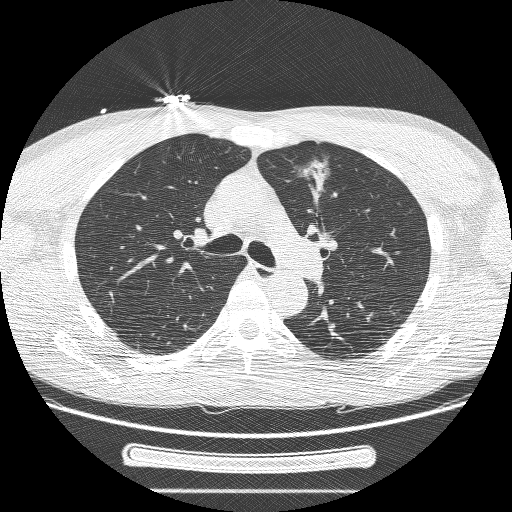
This is axial slice 159 of 244 (slice 1 is the lowest) of a chest CT; the image is 373 mm wide and the slice is 1.25 mm thick. Pulmonary nodule outlined by three of the four readers, two of them on this slice; box left=292, top=155, right=332, bottom=206 (the union of the readers' outlines on this slice); the two outlines give a longest diameter on this slice between 36.9 and 37.3 mm. The readers' ratings, as ranges where they differ, for the whole nodule: texture from 3/5 (part-solid) to 5/5 (solid) across the three readers; margin from 1/5 (indistinct) to 3/5 across the three readers; sphericity from 2/5 to 4/5 across the three readers; calcification absent from all three readers; internal structure soft tissue, all three readers agreeing; subtlety 5/5, all three readers agreeing; malignancy likelihood 3–5/5 (the readers disagree). Scale key (1–5): texture non-solid→solid, margin indistinct→circumscribed, sphericity linear→round, subtlety extremely subtle→obvious, malignancy likelihood highly unlikely→highly suspicious of cancer. Box edges are in pixels from the top-left corner of the image.
Tube voltage 120 kVp; convolution kernel BONE.